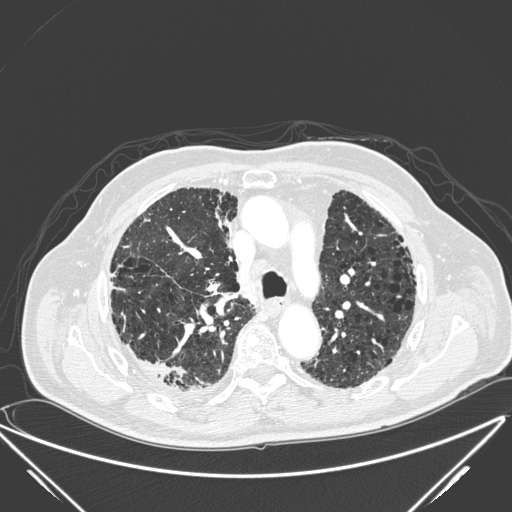
Chest CT, axial plane, 120 kVp, kernel D. Slice 156/278 from the bottom of the scan; thickness 1.00 mm; image width 416 mm.
Pulmonary nodule outlined by all four readers, two of them on this slice; box left=154, top=360, right=186, bottom=381 (the union of the readers' outlines on this slice); median longest diameter on this slice 26.5 mm (readers' outlines 26.2–26.8 mm). Median ratings and the readers' spread, for the whole nodule: texture 5/5 (solid) from all four readers; median margin 2.5/5 (readers ranged 1/5 (indistinct) to 5/5 (circumscribed)); median sphericity 2/5 (readers ranged 2/5 to 5/5 (round)); calcification absent, all four readers agreeing; internal structure soft tissue, all four readers agreeing; median subtlety 4.5/5 (readers ranged 4–5); malignancy likelihood 4.5/5 at the median of four readers, spread 3–5. Scale key (1–5): texture non-solid→solid, margin indistinct→circumscribed, sphericity linear→round, subtlety extremely subtle→obvious, malignancy likelihood highly unlikely→highly suspicious of cancer. Box edges are in pixels from the top-left corner of the image.